One axial slice (153 of 350, counting up from the lowest) of a chest CT acquired at 120 kVp with the C kernel; the image is 371 mm wide and the slice is 1.50 mm thick.
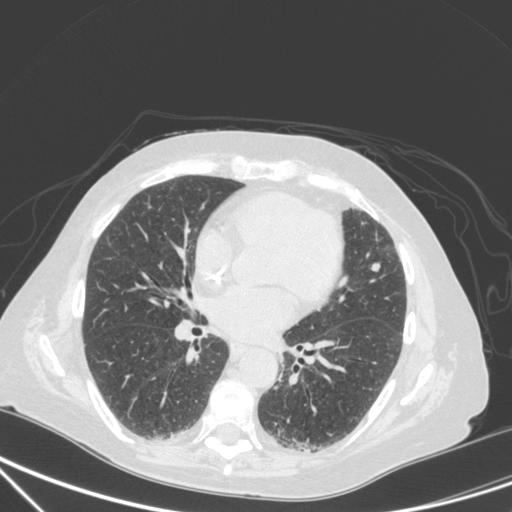
Pulmonary nodule outlined by all four readers; box left=370, top=263, right=381, bottom=272 (the union of the readers' outlines on this slice); median longest diameter on this slice 7.7 mm (readers' outlines 6.7–8.3 mm). Median ratings and the readers' spread, for the whole nodule: texture 5/5 (solid) at the median of four readers, spread 4/5 to 5/5 (solid); margin 4/5 at the median of four readers, spread 4/5 to 5/5 (circumscribed); sphericity 3.5/5 at the median of four readers, spread 3/5 (ovoid) to 4/5; calcification absent, all four readers agreeing; internal structure soft tissue, all four readers agreeing; subtlety 5/5, all four readers agreeing; malignancy likelihood 3/5 at the median of four readers, spread 2–5. Scale key (1–5): texture non-solid→solid, margin indistinct→circumscribed, sphericity linear→round, subtlety extremely subtle→obvious, malignancy likelihood highly unlikely→highly suspicious of cancer. Box edges are in pixels from the top-left corner of the image.